Axial chest CT slice 134 of 244 (counted from the lowest slice); tube voltage 120 kVp, convolution kernel BONE; slices 1.25 mm thick, image width 373 mm.
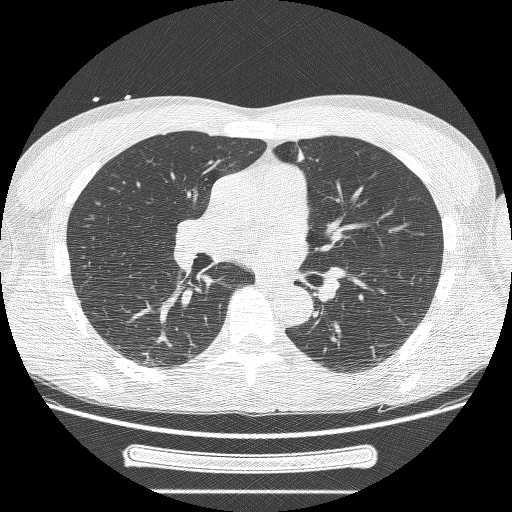
Pulmonary nodule at left=297, top=150, right=304, bottom=162 (box = the one reader's outline on this slice), outlined by three of the four readers, one of them on this slice; longest diameter on this slice 9.2 mm. Ratings across the readers, for the whole nodule: texture from 3/5 (part-solid) to 5/5 (solid) across the three readers; margin from 1/5 (indistinct) to 3/5 across the three readers; sphericity from 2/5 to 4/5 across the three readers; calcification absent from all three readers; internal structure soft tissue from all three readers; subtlety 5/5 from all three readers; malignancy likelihood rated between 3 and 5 out of 5 by the three readers. Scale key (1–5): texture non-solid→solid, margin indistinct→circumscribed, sphericity linear→round, subtlety extremely subtle→obvious, malignancy likelihood highly unlikely→highly suspicious of cancer. Box edges are in pixels from the top-left corner of the image.